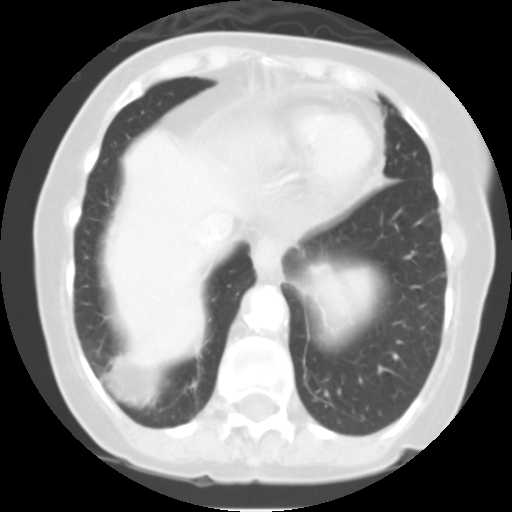
Slice 27/101 of a chest CT, counting up from the lowest; image width 286 mm, slice thickness 3.00 mm. Pulmonary nodule at left=311, top=265, right=329, bottom=280 (box = the one reader's outline on this slice), outlined by all four readers, one of them on this slice; longest diameter on this slice 11.0 mm. Ratings across the readers, for the whole nodule: texture from 4/5 to 5/5 (solid) across the four readers; margin from 2/5 to 4/5 across the four readers; sphericity from 3/5 (ovoid) to 4/5 across the four readers; calcification absent from all four readers; internal structure soft tissue, all four readers agreeing; subtlety from 3/5 to 5/5 across the four readers; malignancy likelihood rated between 2 and 4 out of 5 by the four readers. Scale key (1–5): texture non-solid→solid, margin indistinct→circumscribed, sphericity linear→round, subtlety extremely subtle→obvious, malignancy likelihood highly unlikely→highly suspicious of cancer. Box edges are in pixels from the top-left corner of the image.
Acquired at 135 kVp and reconstructed with the FC01 kernel.